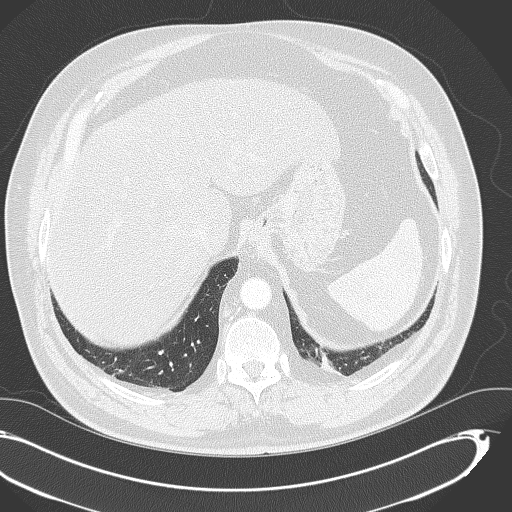
Axial chest CT slice 101 of 333 (counted from the lowest slice); tube voltage 120 kVp, convolution kernel B70f; slices 2.00 mm thick, image width 397 mm.
Pulmonary nodule at left=158, top=349, right=164, bottom=356 (box = the union of the readers' outlines on this slice), outlined by all four readers; longest diameter on this slice 5.5 mm on average over the four outlines (5.2–5.6 mm). The readers' prevailing ratings and who disagreed, for the whole nodule: texture 5/5 (solid), all four readers agreeing; margin 5/5 (circumscribed), all four readers agreeing; sphericity split among the readers: 3/5 (ovoid) (two), 4/5 (two); calcification solid calcification by three of four readers, central calcification (one); internal structure soft tissue from all four readers; subtlety 5/5 by three of four readers; the rest gave 3/5 (one); malignancy likelihood 1/5 from all four readers. Scale key (1–5): texture non-solid→solid, margin indistinct→circumscribed, sphericity linear→round, subtlety extremely subtle→obvious, malignancy likelihood highly unlikely→highly suspicious of cancer. Box edges are in pixels from the top-left corner of the image.